Axial slice 170 of 506 of a chest CT (slice 1 is the lowest), reconstructed with the STANDARD kernel at 120 kVp; 1.25 mm slice thickness and 340 mm image width.
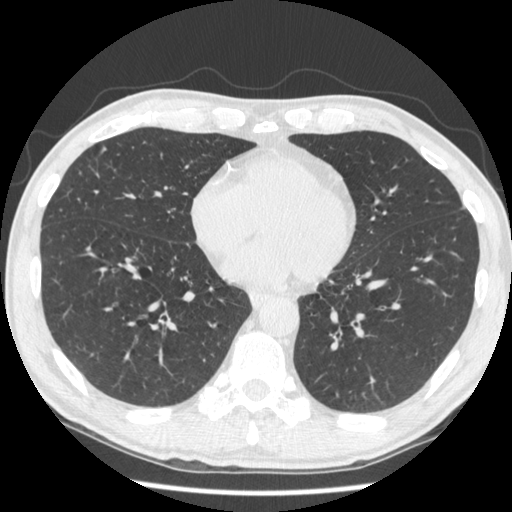
Pulmonary nodule, outlined by one of the four readers. Box on this slice left=100, top=147, right=107, bottom=153, that reader's outline on this slice; longest diameter on this slice 5.4 mm. That reader's ratings, for the whole nodule: texture 4/5; margin 4/5; sphericity 2/5; calcification absent; internal structure soft tissue; subtlety 4/5; malignancy likelihood 2/5. Scale key (1–5): texture non-solid→solid, margin indistinct→circumscribed, sphericity linear→round, subtlety extremely subtle→obvious, malignancy likelihood highly unlikely→highly suspicious of cancer. Box edges are in pixels from the top-left corner of the image.